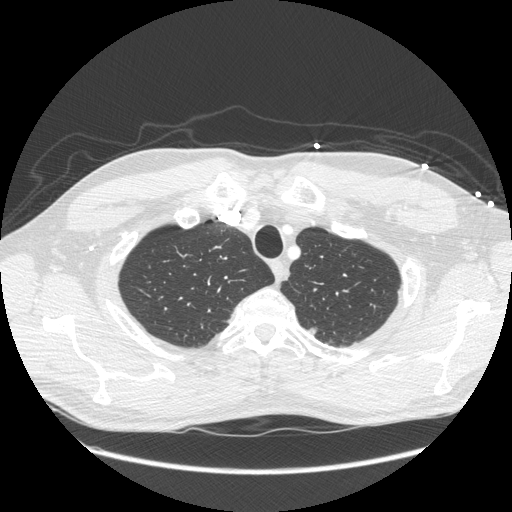
Slice 222/261 of a chest CT, counting up from the lowest; image width 400 mm, slice thickness 1.25 mm. Pulmonary nodule at left=308, top=326, right=317, bottom=335 (box = the union of the readers' outlines on this slice), outlined by two of the four readers; the two outlines give a longest diameter on this slice between 5.9 and 7.7 mm. The readers' ratings, as ranges where they differ, for the whole nodule: texture from 4/5 to 5/5 (solid) across the two readers; margin from 3/5 to 5/5 (circumscribed) across the two readers; sphericity 4/5 from both readers; calcification absent, both readers agreeing; internal structure soft tissue from both readers; subtlety 3/5, both readers agreeing; malignancy likelihood from 2/5 to 3/5 across the two readers. Scale key (1–5): texture non-solid→solid, margin indistinct→circumscribed, sphericity linear→round, subtlety extremely subtle→obvious, malignancy likelihood highly unlikely→highly suspicious of cancer. Box edges are in pixels from the top-left corner of the image.
Acquired at 120 kVp and reconstructed with the STANDARD kernel.